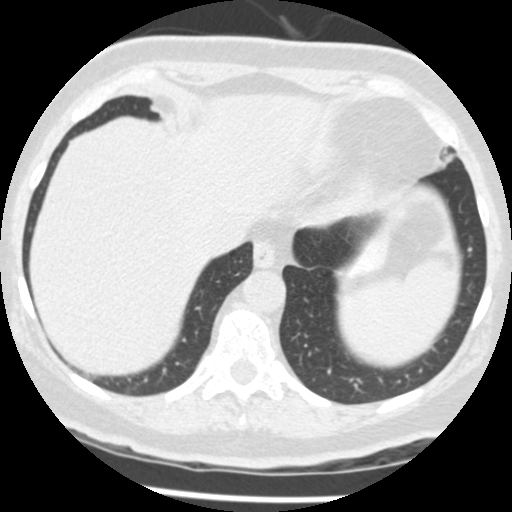
Axial chest CT slice 106 of 433 (counted from the lowest slice); 1.25 mm thick, image width 280 mm. Pulmonary nodule outlined by two of the four readers; box left=467, top=247, right=473, bottom=252 (the union of the readers' outlines on this slice); median longest diameter on this slice 3.7 mm (readers' outlines 3.5–3.9 mm). Median ratings and the readers' spread, for the whole nodule: texture 5/5 (solid) from both readers; margin 5/5 (circumscribed) from both readers; sphericity 5/5 (round), both readers agreeing; calcification solid calcification from both readers; internal structure soft tissue from both readers; subtlety 5/5 from both readers; malignancy likelihood 1/5 from both readers. Scale key (1–5): texture non-solid→solid, margin indistinct→circumscribed, sphericity linear→round, subtlety extremely subtle→obvious, malignancy likelihood highly unlikely→highly suspicious of cancer. Box edges are in pixels from the top-left corner of the image.
Tube voltage 120 kVp; convolution kernel STANDARD.